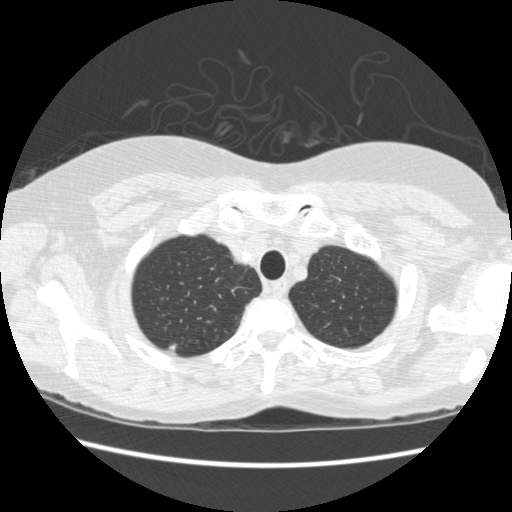
Axial chest CT slice 425 of 477 (counted from the lowest slice); 1.25 mm thick, image width 340 mm. Pulmonary nodule outlined by one of the four readers; box left=169, top=343, right=175, bottom=351 (that reader's outline on this slice); longest diameter on this slice 6.3 mm. Ratings by that reader, for the whole nodule: texture 5/5 (solid); margin 4/5; sphericity 3/5 (ovoid); calcification absent; internal structure soft tissue; subtlety 4/5; malignancy likelihood 3/5. Scale key (1–5): texture non-solid→solid, margin indistinct→circumscribed, sphericity linear→round, subtlety extremely subtle→obvious, malignancy likelihood highly unlikely→highly suspicious of cancer. Box edges are in pixels from the top-left corner of the image.
Acquired at 120 kVp and reconstructed with the STANDARD kernel.